Chest CT, axial plane, 120 kVp, kernel C. Slice 49/290 from the bottom of the scan; thickness 2.00 mm; image width 349 mm.
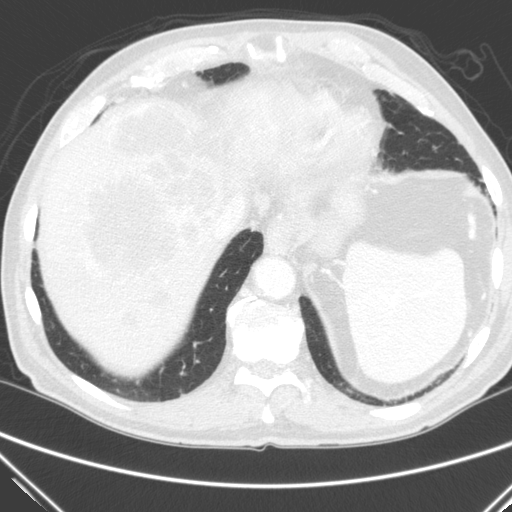
Pulmonary nodule at left=180, top=372, right=186, bottom=375 (box = the union of the readers' outlines on this slice), outlined by three of the four readers, two of them on this slice; longest diameter on this slice 2.7 mm on average over the two outlines (1.9–3.4 mm). The readers' prevailing ratings and who disagreed, for the whole nodule: texture 5/5 (solid), all three readers agreeing; margin 5/5 (circumscribed), all three readers agreeing; most readers (two of three) put sphericity at 5/5 (round), others 4/5 (one); calcification absent by two of three readers, solid calcification (one); internal structure soft tissue, all three readers agreeing; subtlety 5/5 from all three readers; most readers (two of three) put malignancy likelihood at 1/5, others 3/5 (one). Scale key (1–5): texture non-solid→solid, margin indistinct→circumscribed, sphericity linear→round, subtlety extremely subtle→obvious, malignancy likelihood highly unlikely→highly suspicious of cancer. Box edges are in pixels from the top-left corner of the image.